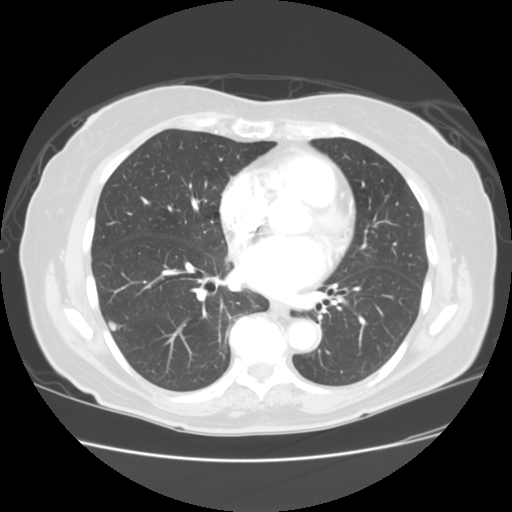
Slice 59/119 of a chest CT, counting up from the lowest; image width 360 mm, slice thickness 2.50 mm. Pulmonary nodule, outlined by all four readers. Box on this slice left=107, top=321, right=117, bottom=331, the union of the readers' outlines on this slice; median longest diameter on this slice 8.0 mm (readers' outlines 7.6–8.6 mm). Median ratings and the readers' spread, for the whole nodule: texture 5/5 (solid) from all four readers; margin 5/5 (circumscribed) at the median of four readers, spread 3/5 to 5/5 (circumscribed); sphericity 3.5/5 at the median of four readers, spread 3/5 (ovoid) to 5/5 (round); calcification absent, all four readers agreeing; internal structure soft tissue, all four readers agreeing; median subtlety 4/5 (readers ranged 3–5); median malignancy likelihood 3/5 (readers ranged 2–3). Scale key (1–5): texture non-solid→solid, margin indistinct→circumscribed, sphericity linear→round, subtlety extremely subtle→obvious, malignancy likelihood highly unlikely→highly suspicious of cancer. Box edges are in pixels from the top-left corner of the image.
Acquired at 120 kVp and reconstructed with the STANDARD kernel.